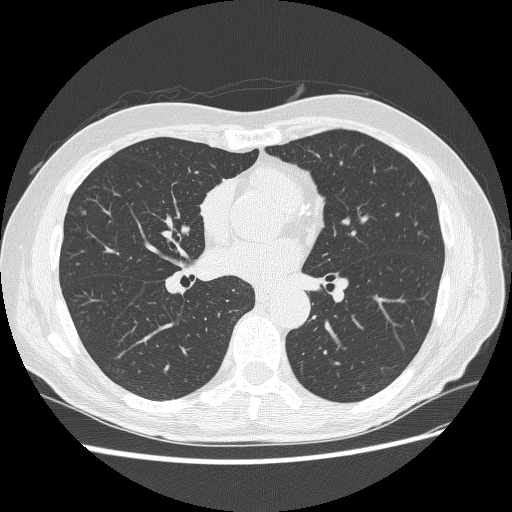
Chest CT, axial plane, 120 kVp, kernel BONE. Slice 135/280 from the bottom of the scan; thickness 1.25 mm; image width 360 mm.
Pulmonary nodule outlined by three of the four readers, two of them on this slice; box left=81, top=210, right=86, bottom=217 (the union of the readers' outlines on this slice); median longest diameter on this slice 5.0 mm (readers' outlines 4.0–6.0 mm). Median ratings and the readers' spread, for the whole nodule: texture 5/5 (solid), all three readers agreeing; margin 4/5 at the median of three readers, spread 3/5 to 4/5; median sphericity 3/5 (ovoid) (readers ranged 2/5 to 3/5 (ovoid)); calcification absent, all three readers agreeing; internal structure soft tissue, all three readers agreeing; subtlety 4/5 at the median of three readers, spread 3–5; median malignancy likelihood 3/5 (readers ranged 3–4). Scale key (1–5): texture non-solid→solid, margin indistinct→circumscribed, sphericity linear→round, subtlety extremely subtle→obvious, malignancy likelihood highly unlikely→highly suspicious of cancer. Box edges are in pixels from the top-left corner of the image.